One axial slice (93 of 241, counting up from the lowest) of a chest CT acquired at 120 kVp with the BONE kernel; the image is 302 mm wide and the slice is 1.25 mm thick.
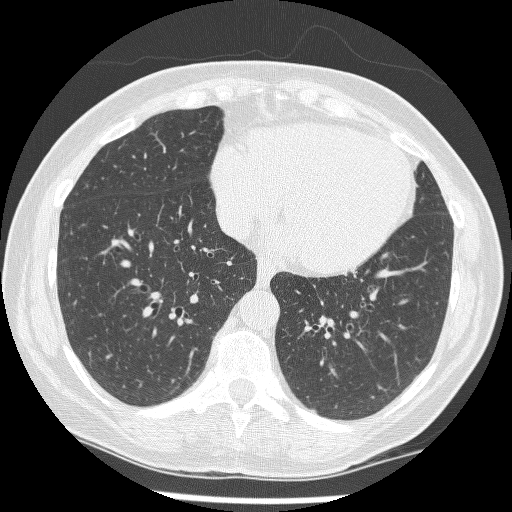
Pulmonary nodule, outlined by one of the four readers. Box on this slice left=311, top=409, right=318, bottom=414, that reader's outline on this slice; longest diameter on this slice 5.1 mm. Ratings by that reader, for the whole nodule: texture 2/5; margin 1/5 (indistinct); sphericity 3/5 (ovoid); calcification absent; internal structure soft tissue; subtlety 3/5; malignancy likelihood 3/5. Scale key (1–5): texture non-solid→solid, margin indistinct→circumscribed, sphericity linear→round, subtlety extremely subtle→obvious, malignancy likelihood highly unlikely→highly suspicious of cancer. Box edges are in pixels from the top-left corner of the image.